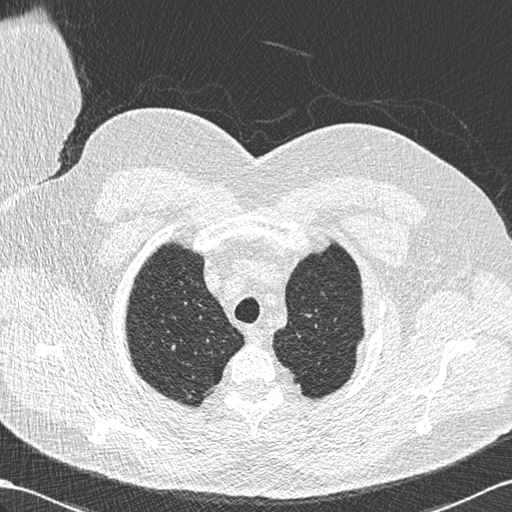
Slice 533/636 of a chest CT, counting up from the lowest; image width 353 mm, slice thickness 0.60 mm. Pulmonary nodule outlined by one of the four readers; box left=185, top=395, right=191, bottom=400 (that reader's outline on this slice); longest diameter on this slice 5.0 mm. Ratings by that reader, for the whole nodule: texture 4/5; margin 5/5 (circumscribed); sphericity 3/5 (ovoid); calcification absent; internal structure soft tissue; subtlety 5/5; malignancy likelihood 3/5. Scale key (1–5): texture non-solid→solid, margin indistinct→circumscribed, sphericity linear→round, subtlety extremely subtle→obvious, malignancy likelihood highly unlikely→highly suspicious of cancer. Box edges are in pixels from the top-left corner of the image.
Acquired at 120 kVp and reconstructed with the B30f kernel.